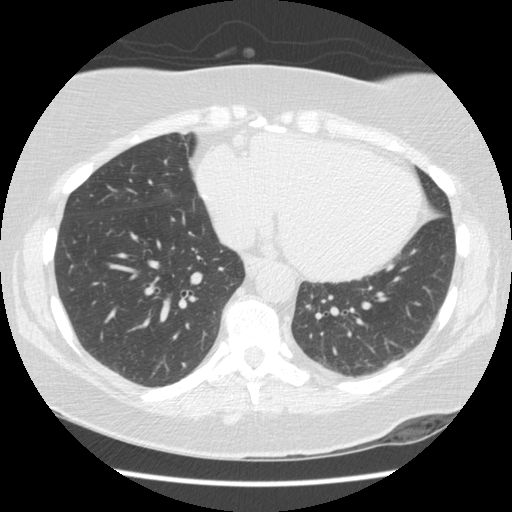
Chest CT, axial plane, 120 kVp, kernel STANDARD. Slice 57/154 from the bottom of the scan; thickness 2.50 mm; image width 330 mm.
Pulmonary nodule outlined by one of the four readers; box left=306, top=305, right=310, bottom=309 (that reader's outline on this slice); longest diameter on this slice 3.2 mm. That reader's ratings, for the whole nodule: texture 4/5; margin 3/5; sphericity 2/5; calcification absent; internal structure soft tissue; subtlety 4/5; malignancy likelihood 1/5. Scale key (1–5): texture non-solid→solid, margin indistinct→circumscribed, sphericity linear→round, subtlety extremely subtle→obvious, malignancy likelihood highly unlikely→highly suspicious of cancer. Box edges are in pixels from the top-left corner of the image.